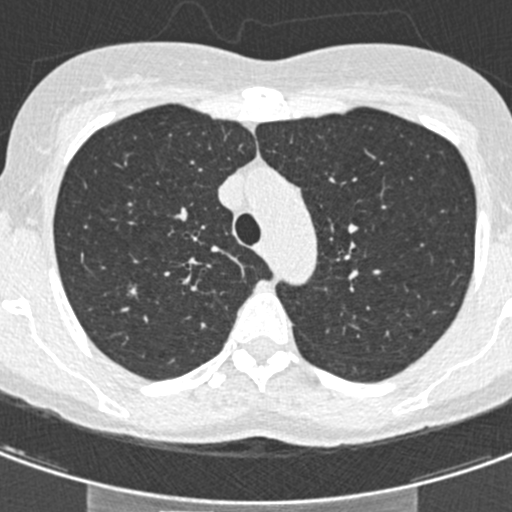
Axial slice 325 of 429 of a chest CT (slice 1 is the lowest), reconstructed with the B30f kernel at 120 kVp; 0.75 mm slice thickness and 275 mm image width.
Pulmonary nodule at left=127, top=282, right=138, bottom=299 (box = the union of the readers' outlines on this slice), outlined by all four readers; longest diameter on this slice 7.7 mm on average over the four outlines (4.6–10.3 mm). Ratings, by the readers' most common answer with dissent counted, for the whole nodule: texture split among the readers: 3/5 (part-solid) (two), 4/5 (two); margin 3/5 by two of four readers; the rest gave 1/5 (indistinct) (one), 4/5 (one); sphericity 2/5 by two of four readers; the rest gave 3/5 (ovoid) (one), 5/5 (round) (one); calcification absent, all four readers agreeing; internal structure soft tissue, all four readers agreeing; subtlety 5/5 by two of four readers; the rest gave 3/5 (one), 4/5 (one); malignancy likelihood split among the readers: 3/5 (two), 4/5 (two). Scale key (1–5): texture non-solid→solid, margin indistinct→circumscribed, sphericity linear→round, subtlety extremely subtle→obvious, malignancy likelihood highly unlikely→highly suspicious of cancer. Box edges are in pixels from the top-left corner of the image.